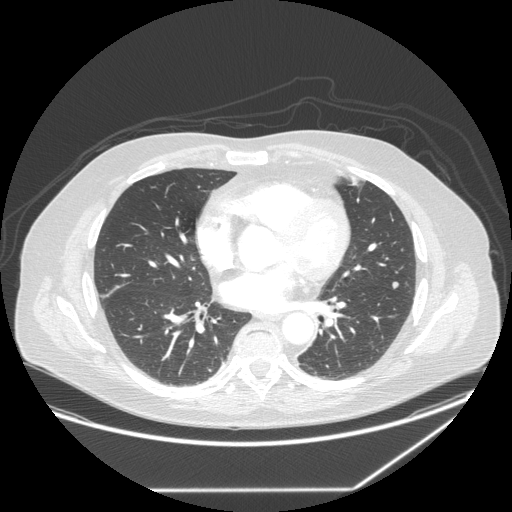
Axial slice 127 of 258 of a chest CT (slice 1 is the lowest), reconstructed with the STANDARD kernel at 120 kVp; 1.25 mm slice thickness and 440 mm image width.
Pulmonary nodule outlined by all four readers; box left=391, top=281, right=399, bottom=289 (the union of the readers' outlines on this slice); longest diameter on this slice 7.3 mm on average over the four outlines (6.9–7.9 mm). Ratings, by the readers' most common answer with dissent counted, for the whole nodule: texture 5/5 (solid) from all four readers; margin 5/5 (circumscribed) from all four readers; sphericity 5/5 (round) by three of four readers; the rest gave 4/5 (one); calcification absent, all four readers agreeing; internal structure soft tissue from all four readers; subtlety 3/5 by two of four readers; the rest gave 4/5 (one), 5/5 (one); malignancy likelihood split among the readers: 2/5 (two), 3/5 (two). Scale key (1–5): texture non-solid→solid, margin indistinct→circumscribed, sphericity linear→round, subtlety extremely subtle→obvious, malignancy likelihood highly unlikely→highly suspicious of cancer. Box edges are in pixels from the top-left corner of the image.